Axial slice 63 of 179 of a chest CT (slice 1 is the lowest), reconstructed with the STANDARD kernel at 120 kVp; 2.50 mm slice thickness and 350 mm image width.
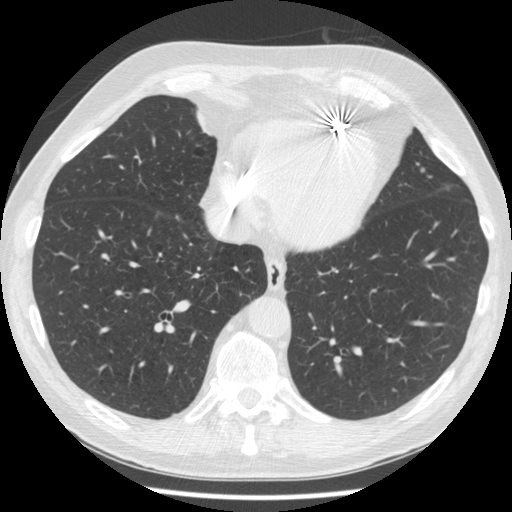
Pulmonary nodule, outlined by two of the four readers. Box on this slice left=419, top=167, right=426, bottom=173, the union of the readers' outlines on this slice; longest diameter on this slice 4.6 mm on average over the two outlines (4.3–4.9 mm). The readers' prevailing ratings and who disagreed, for the whole nodule: texture 5/5 (solid), both readers agreeing; margin 5/5 (circumscribed), both readers agreeing; sphericity 5/5 (round) from both readers; calcification absent, both readers agreeing; internal structure soft tissue, both readers agreeing; subtlety split among the readers: 4/5 (one), 5/5 (one); malignancy likelihood split among the readers: 1/5 (one), 3/5 (one). Scale key (1–5): texture non-solid→solid, margin indistinct→circumscribed, sphericity linear→round, subtlety extremely subtle→obvious, malignancy likelihood highly unlikely→highly suspicious of cancer. Box edges are in pixels from the top-left corner of the image.